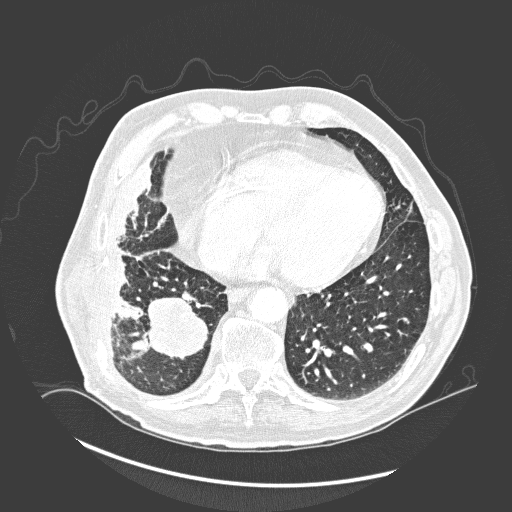
This is axial slice 79 of 300 (slice 1 is the lowest) of a chest CT; the image is 381 mm wide and the slice is 1.00 mm thick. Pulmonary nodule outlined by all four readers, three of them on this slice; box left=401, top=316, right=410, bottom=325 (the union of the readers' outlines on this slice); median longest diameter on this slice 6.9 mm (readers' outlines 4.8–8.0 mm). Ratings, median across the readers with their spread, for the whole nodule: texture 5/5 (solid) at the median of four readers, spread 4/5 to 5/5 (solid); margin 4/5 at the median of four readers, spread 2/5 to 5/5 (circumscribed); median sphericity 3/5 (ovoid) (readers ranged 3/5 (ovoid) to 4/5); calcification absent, all four readers agreeing; internal structure soft tissue from all four readers; median subtlety 3.5/5 (readers ranged 2–4); median malignancy likelihood 2.5/5 (readers ranged 1–4). Scale key (1–5): texture non-solid→solid, margin indistinct→circumscribed, sphericity linear→round, subtlety extremely subtle→obvious, malignancy likelihood highly unlikely→highly suspicious of cancer. Box edges are in pixels from the top-left corner of the image.
Scan settings: 120 kVp, D reconstruction kernel.